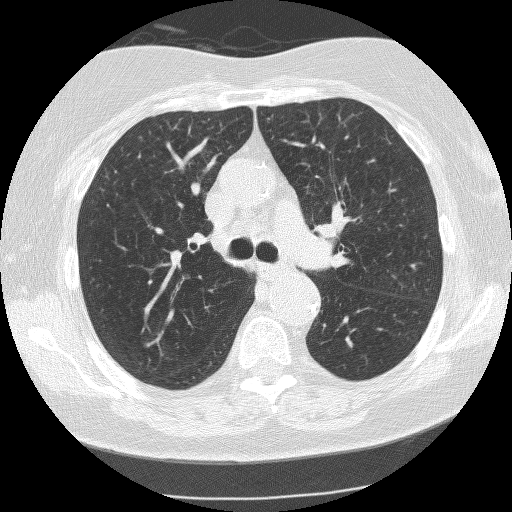
Chest CT, axial plane, 120 kVp, kernel BONE. Slice 170/246 from the bottom of the scan; thickness 1.25 mm; image width 290 mm.
No nodule of 3 mm or larger was outlined by any of the four readers on this slice.